Chest CT, axial plane, 120 kVp, kernel STANDARD. Slice 328/487 from the bottom of the scan; thickness 1.25 mm; image width 300 mm.
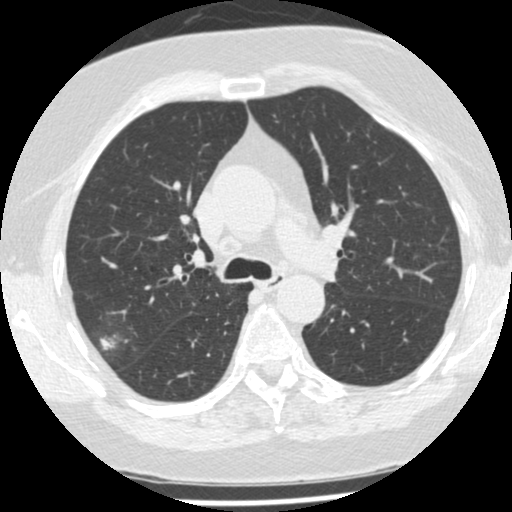
Pulmonary nodule, outlined by two of the four readers. Box on this slice left=89, top=328, right=124, bottom=362, the union of the readers' outlines on this slice; longest diameter on this slice 8.9–23.7 mm across the two outlines. The readers' ratings, as ranges where they differ, for the whole nodule: texture 3/5 (part-solid), both readers agreeing; margin from 1/5 (indistinct) to 2/5 across the two readers; sphericity 4/5, both readers agreeing; calcification absent, both readers agreeing; internal structure soft tissue, both readers agreeing; subtlety 4/5 from both readers; malignancy likelihood 3–4/5 (the readers disagree). Scale key (1–5): texture non-solid→solid, margin indistinct→circumscribed, sphericity linear→round, subtlety extremely subtle→obvious, malignancy likelihood highly unlikely→highly suspicious of cancer. Box edges are in pixels from the top-left corner of the image.